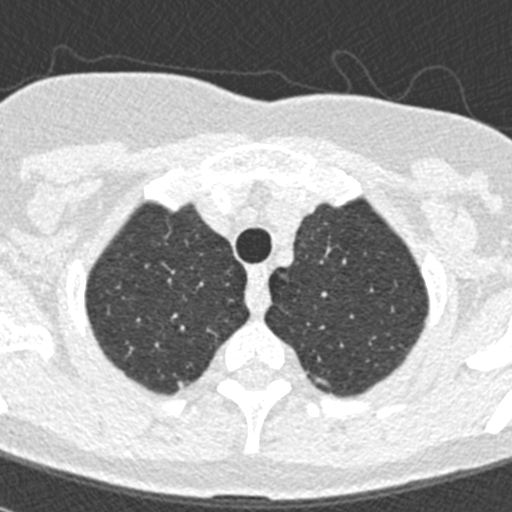
One axial slice (337 of 376, counting up from the lowest) of a chest CT acquired at 120 kVp with the B30f kernel; the image is 236 mm wide and the slice is 0.75 mm thick.
Pulmonary nodule outlined by one of the four readers; box left=177, top=381, right=183, bottom=389 (that reader's outline on this slice); longest diameter on this slice 4.0 mm. That reader's ratings, for the whole nodule: texture 5/5 (solid); margin 4/5; sphericity 4/5; calcification absent; internal structure soft tissue; subtlety 5/5; malignancy likelihood 3/5. Scale key (1–5): texture non-solid→solid, margin indistinct→circumscribed, sphericity linear→round, subtlety extremely subtle→obvious, malignancy likelihood highly unlikely→highly suspicious of cancer. Box edges are in pixels from the top-left corner of the image.